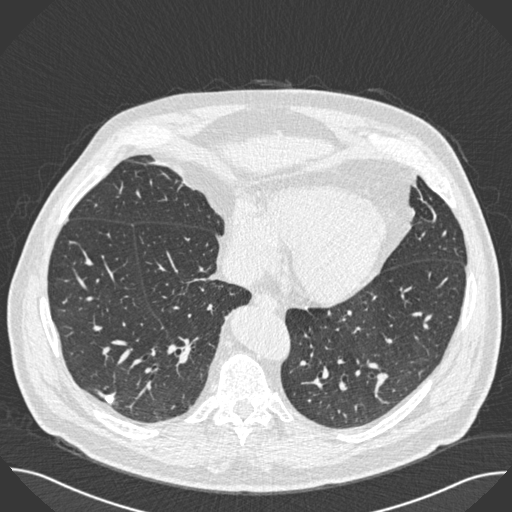
Axial chest CT slice 197 of 493 (counted from the lowest slice); 0.75 mm thick, image width 390 mm. Pulmonary nodule outlined by three of the four readers; box left=105, top=395, right=114, bottom=404 (the union of the readers' outlines on this slice); longest diameter on this slice 6.6–7.8 mm across the three outlines. Ratings across the readers, for the whole nodule: texture 5/5 (solid) from all three readers; margin 5/5 (circumscribed), all three readers agreeing; sphericity from 4/5 to 5/5 (round) across the three readers; calcification solid calcification from all three readers; internal structure soft tissue from all three readers; subtlety from 4/5 to 5/5 across the three readers; malignancy likelihood 1/5, all three readers agreeing. Scale key (1–5): texture non-solid→solid, margin indistinct→circumscribed, sphericity linear→round, subtlety extremely subtle→obvious, malignancy likelihood highly unlikely→highly suspicious of cancer. Box edges are in pixels from the top-left corner of the image.
Scan settings: 120 kVp, B30f reconstruction kernel.